Chest CT, axial plane, 120 kVp, kernel STANDARD. Slice 95/265 from the bottom of the scan; thickness 1.25 mm; image width 452 mm.
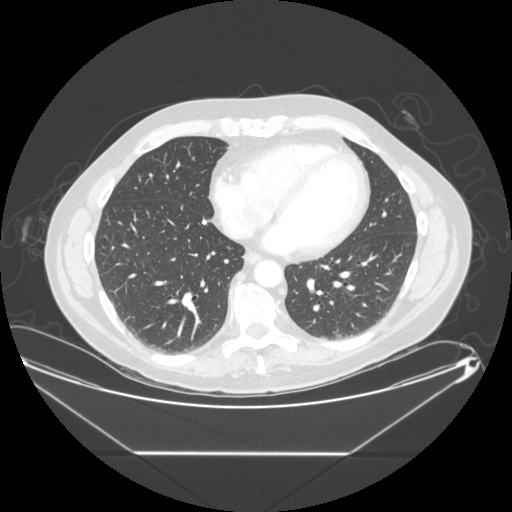
Pulmonary nodule at left=201, top=218, right=207, bottom=226 (box = the union of the readers' outlines on this slice), outlined by three of the four readers; median longest diameter on this slice 5.9 mm (readers' outlines 5.9–7.3 mm). Median ratings and the readers' spread, for the whole nodule: texture 5/5 (solid), all three readers agreeing; margin 5/5 (circumscribed), all three readers agreeing; median sphericity 5/5 (round) (readers ranged 4/5 to 5/5 (round)); calcification solid calcification from all three readers; internal structure soft tissue from all three readers; median subtlety 5/5 (readers ranged 4–5); malignancy likelihood 1/5 from all three readers. Scale key (1–5): texture non-solid→solid, margin indistinct→circumscribed, sphericity linear→round, subtlety extremely subtle→obvious, malignancy likelihood highly unlikely→highly suspicious of cancer. Box edges are in pixels from the top-left corner of the image.